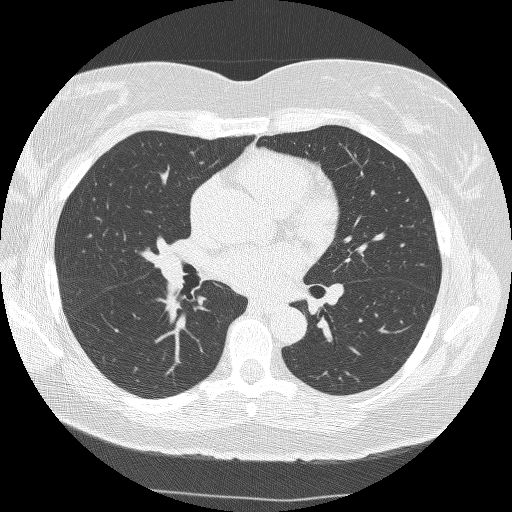
This is axial slice 141 of 245 (slice 1 is the lowest) of a chest CT; the image is 340 mm wide and the slice is 1.25 mm thick. None of the four readers outlined a nodule of 3 mm or more on this slice.
Tube voltage 120 kVp; convolution kernel BONE.